Axial chest CT slice 79 of 133 (counted from the lowest slice); tube voltage 120 kVp, convolution kernel STANDARD; slices 2.50 mm thick, image width 340 mm.
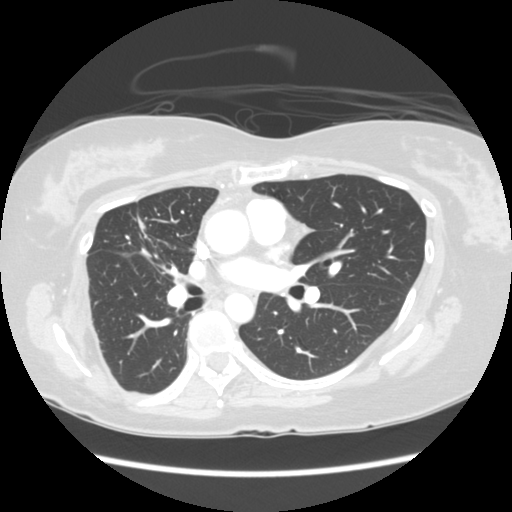
No nodule 3 mm or larger was outlined here by any reader.